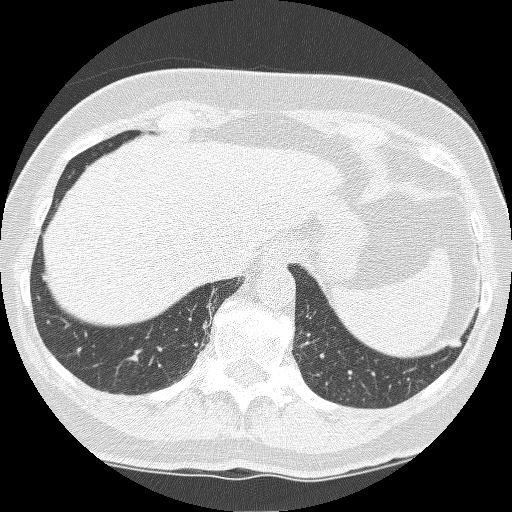
Slice 51/250 of a chest CT, counting up from the lowest; image width 300 mm, slice thickness 1.25 mm. Pulmonary nodule at left=449, top=340, right=462, bottom=349 (box = the union of the readers' outlines on this slice), outlined by three of the four readers; longest diameter on this slice 7.5 mm on average over the three outlines (6.7–8.5 mm). Ratings, by the readers' most common answer with dissent counted, for the whole nodule: texture 5/5 (solid) by two of three readers; the rest gave 4/5 (one); margin 4/5 by two of three readers; the rest gave 3/5 (one); sphericity 3/5 (ovoid), all three readers agreeing; calcification absent from all three readers; internal structure soft tissue, all three readers agreeing; subtlety 5/5 by two of three readers; the rest gave 4/5 (one); malignancy likelihood 4/5 by two of three readers; the rest gave 3/5 (one). Scale key (1–5): texture non-solid→solid, margin indistinct→circumscribed, sphericity linear→round, subtlety extremely subtle→obvious, malignancy likelihood highly unlikely→highly suspicious of cancer. Box edges are in pixels from the top-left corner of the image.
Acquired at 120 kVp and reconstructed with the BONE kernel.